Chest CT, axial plane, 120 kVp, kernel STANDARD. Slice 173/426 from the bottom of the scan; thickness 1.25 mm; image width 280 mm.
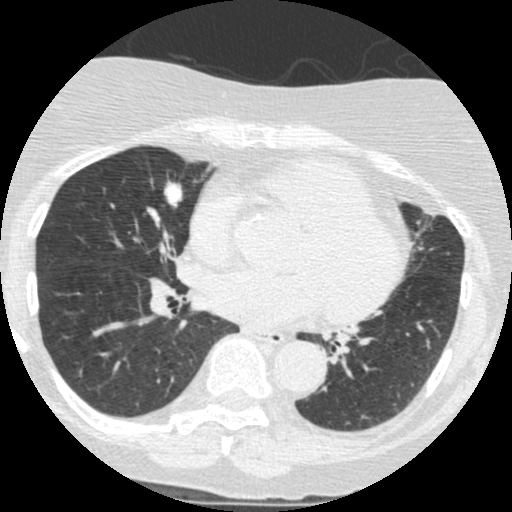
Pulmonary nodule outlined by all four readers; box left=163, top=177, right=183, bottom=208 (the union of the readers' outlines on this slice); median longest diameter on this slice 16.5 mm (readers' outlines 15.7–17.1 mm). Ratings, median across the readers with their spread, for the whole nodule: texture 5/5 (solid) at the median of four readers, spread 4/5 to 5/5 (solid); median margin 3.5/5 (readers ranged 2/5 to 5/5 (circumscribed)); sphericity 4/5 at the median of four readers, spread 3/5 (ovoid) to 5/5 (round); calcification: absent (three), non-central calcification (one); internal structure soft tissue, all four readers agreeing; median subtlety 4.5/5 (readers ranged 3–5); median malignancy likelihood 3.5/5 (readers ranged 2–4). Scale key (1–5): texture non-solid→solid, margin indistinct→circumscribed, sphericity linear→round, subtlety extremely subtle→obvious, malignancy likelihood highly unlikely→highly suspicious of cancer. Box edges are in pixels from the top-left corner of the image.